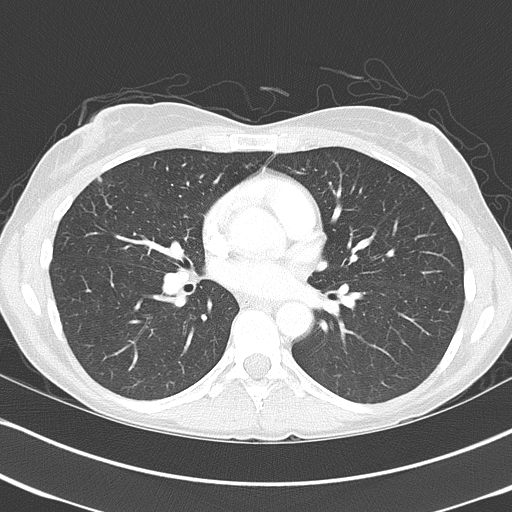
Chest CT, axial plane, 120 kVp, kernel B70f. Slice 210/368 from the bottom of the scan; thickness 2.00 mm; image width 319 mm.
Pulmonary nodule, outlined by one of the four readers. Box on this slice left=97, top=177, right=103, bottom=183, that reader's outline on this slice; longest diameter on this slice 4.5 mm. That reader's ratings, for the whole nodule: texture 4/5; margin 4/5; sphericity 4/5; calcification absent; internal structure soft tissue; subtlety 4/5; malignancy likelihood 3/5. Scale key (1–5): texture non-solid→solid, margin indistinct→circumscribed, sphericity linear→round, subtlety extremely subtle→obvious, malignancy likelihood highly unlikely→highly suspicious of cancer. Box edges are in pixels from the top-left corner of the image.